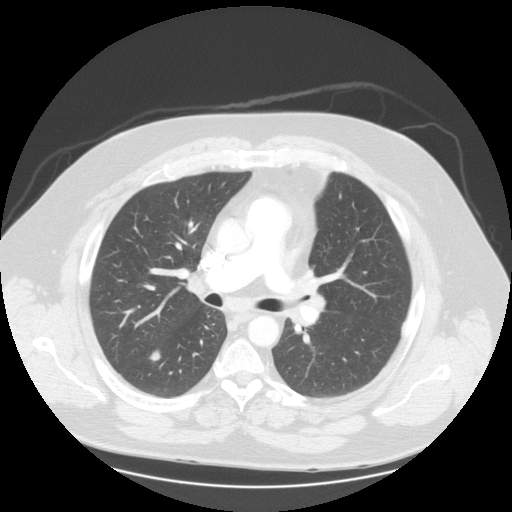
Axial chest CT slice 90 of 133 (counted from the lowest slice); tube voltage 120 kVp, convolution kernel STANDARD; slices 2.50 mm thick, image width 440 mm.
Pulmonary nodule outlined by all four readers; box left=149, top=347, right=161, bottom=362 (the union of the readers' outlines on this slice); longest diameter on this slice 12.0 mm on average over the four outlines (11.0–13.6 mm). Ratings, by the readers' most common answer with dissent counted, for the whole nodule: texture 5/5 (solid) by three of four readers; the rest gave 4/5 (one); most readers (three of four) put margin at 4/5, others 5/5 (circumscribed) (one); sphericity 4/5 by two of four readers; the rest gave 3/5 (ovoid) (one), 5/5 (round) (one); calcification absent, all four readers agreeing; internal structure soft tissue, all four readers agreeing; subtlety 4/5 by two of four readers; the rest gave 3/5 (one), 5/5 (one); most readers (three of four) put malignancy likelihood at 4/5, others 2/5 (one). Scale key (1–5): texture non-solid→solid, margin indistinct→circumscribed, sphericity linear→round, subtlety extremely subtle→obvious, malignancy likelihood highly unlikely→highly suspicious of cancer. Box edges are in pixels from the top-left corner of the image.